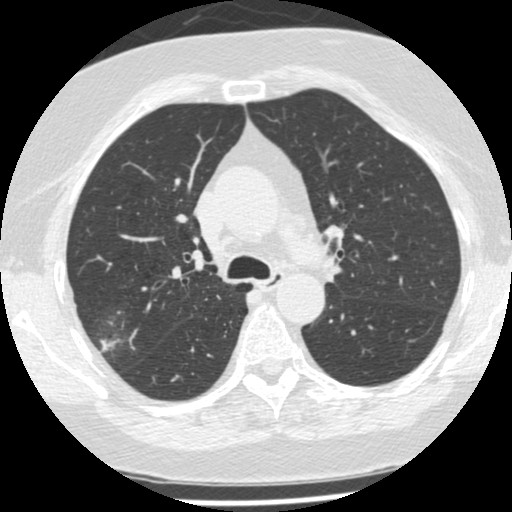
Axial slice 332 of 487 of a chest CT (slice 1 is the lowest), reconstructed with the STANDARD kernel at 120 kVp; 1.25 mm slice thickness and 300 mm image width.
Pulmonary nodule at left=95, top=329, right=127, bottom=363 (box = the union of the readers' outlines on this slice), outlined by two of the four readers; median longest diameter on this slice 16.2 mm (readers' outlines 10.8–21.5 mm). Median ratings and the readers' spread, for the whole nodule: texture 3/5 (part-solid) from both readers; median margin 1.5/5 (readers ranged 1/5 (indistinct) to 2/5); sphericity 4/5, both readers agreeing; calcification absent, both readers agreeing; internal structure soft tissue, both readers agreeing; subtlety 4/5, both readers agreeing; malignancy likelihood 3.5/5 at the median of two readers, spread 3–4. Scale key (1–5): texture non-solid→solid, margin indistinct→circumscribed, sphericity linear→round, subtlety extremely subtle→obvious, malignancy likelihood highly unlikely→highly suspicious of cancer. Box edges are in pixels from the top-left corner of the image.